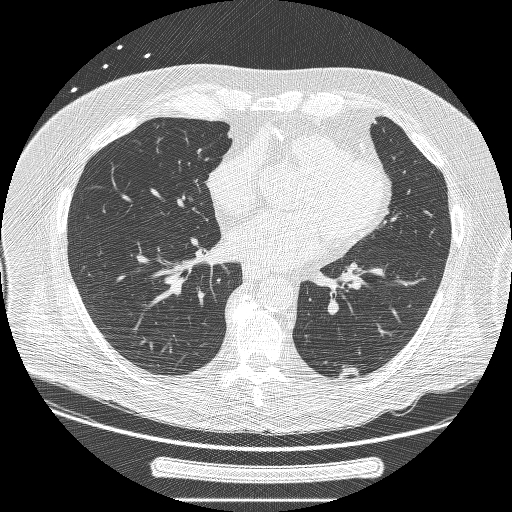
Chest CT, axial plane, 120 kVp, kernel BONE. Slice 97/239 from the bottom of the scan; thickness 1.25 mm; image width 407 mm.
Pulmonary nodule, outlined by two of the four readers. Box on this slice left=337, top=367, right=358, bottom=379, the union of the readers' outlines on this slice; median longest diameter on this slice 16.9 mm (readers' outlines 16.7–17.1 mm). Median ratings and the readers' spread, for the whole nodule: texture 5/5 (solid) from both readers; margin 3.5/5 at the median of two readers, spread 3/5 to 4/5; sphericity 2/5 at the median of two readers, spread 1/5 (linear) to 3/5 (ovoid); calcification absent from both readers; internal structure soft tissue from both readers; subtlety 4/5 from both readers; malignancy likelihood 4/5, both readers agreeing. Scale key (1–5): texture non-solid→solid, margin indistinct→circumscribed, sphericity linear→round, subtlety extremely subtle→obvious, malignancy likelihood highly unlikely→highly suspicious of cancer. Box edges are in pixels from the top-left corner of the image.